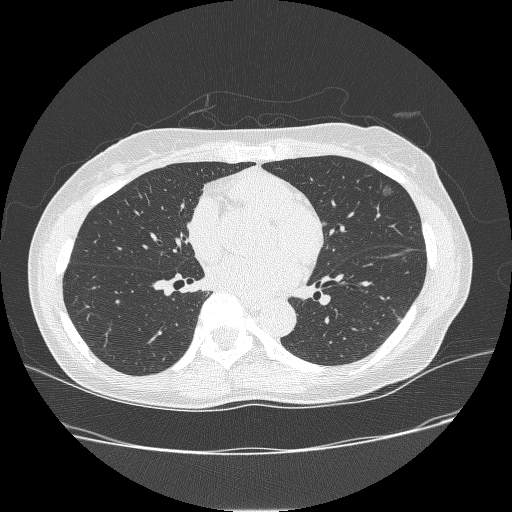
Axial slice 126 of 238 of a chest CT (slice 1 is the lowest), reconstructed with the BONE kernel at 120 kVp; 1.25 mm slice thickness and 360 mm image width.
Pulmonary nodule outlined by all four readers; box left=382, top=185, right=394, bottom=196 (the union of the readers' outlines on this slice); longest diameter on this slice 8.1 mm on average over the four outlines (7.3–8.6 mm). Ratings, by the readers' most common answer with dissent counted, for the whole nodule: most readers (three of four) put texture at 1/5 (non-solid), others 3/5 (part-solid) (one); margin 1/5 (indistinct) by three of four readers; the rest gave 5/5 (circumscribed) (one); sphericity 4/5 by two of four readers; the rest gave 3/5 (ovoid) (one), 5/5 (round) (one); calcification absent from all four readers; internal structure soft tissue, all four readers agreeing; subtlety 4/5 by two of four readers; the rest gave 2/5 (one), 3/5 (one); malignancy likelihood 4/5 by two of four readers; the rest gave 2/5 (one), 3/5 (one). Scale key (1–5): texture non-solid→solid, margin indistinct→circumscribed, sphericity linear→round, subtlety extremely subtle→obvious, malignancy likelihood highly unlikely→highly suspicious of cancer. Box edges are in pixels from the top-left corner of the image.